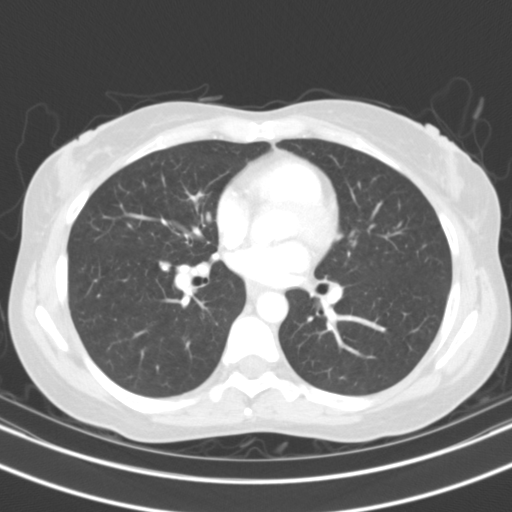
Axial chest CT slice 60 of 108 (counted from the lowest slice); 3.00 mm thick, image width 322 mm. Pulmonary nodule at left=159, top=261, right=171, bottom=272 (box = the union of the readers' outlines on this slice), outlined by all four readers; median longest diameter on this slice 8.1 mm (readers' outlines 7.6–8.6 mm). Median ratings and the readers' spread, for the whole nodule: texture 5/5 (solid) from all four readers; median margin 5/5 (circumscribed) (readers ranged 4/5 to 5/5 (circumscribed)); median sphericity 3.5/5 (readers ranged 3/5 (ovoid) to 5/5 (round)); calcification solid calcification from all four readers; internal structure soft tissue from all four readers; subtlety 4/5 at the median of four readers, spread 4–5; malignancy likelihood 1/5 from all four readers. Scale key (1–5): texture non-solid→solid, margin indistinct→circumscribed, sphericity linear→round, subtlety extremely subtle→obvious, malignancy likelihood highly unlikely→highly suspicious of cancer. Box edges are in pixels from the top-left corner of the image.
Tube voltage 130 kVp; convolution kernel B31s.